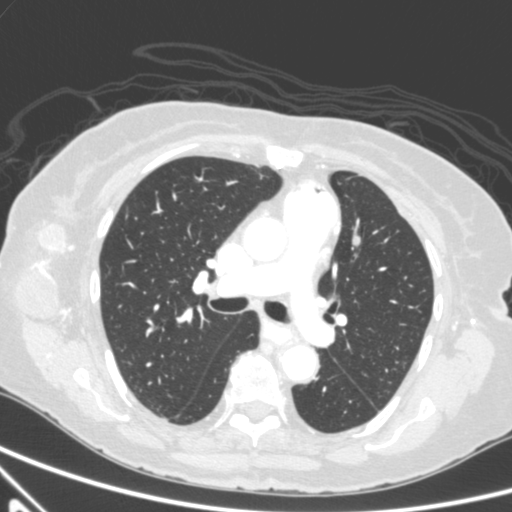
Chest CT, axial plane, 120 kVp, kernel B. Slice 350/590 from the bottom of the scan; thickness 0.90 mm; image width 321 mm.
Pulmonary nodule outlined by all four readers, three of them on this slice; box left=353, top=236, right=362, bottom=246 (the union of the readers' outlines on this slice); median longest diameter on this slice 6.4 mm (readers' outlines 5.6–6.5 mm). Ratings, median across the readers with their spread, for the whole nodule: texture 5/5 (solid) from all four readers; median margin 4/5 (readers ranged 3/5 to 5/5 (circumscribed)); sphericity 3.5/5 at the median of four readers, spread 3/5 (ovoid) to 4/5; calcification absent, all four readers agreeing; internal structure soft tissue, all four readers agreeing; median subtlety 5/5 (readers ranged 4–5); malignancy likelihood 4/5 at the median of four readers, spread 3–5. Scale key (1–5): texture non-solid→solid, margin indistinct→circumscribed, sphericity linear→round, subtlety extremely subtle→obvious, malignancy likelihood highly unlikely→highly suspicious of cancer. Box edges are in pixels from the top-left corner of the image.